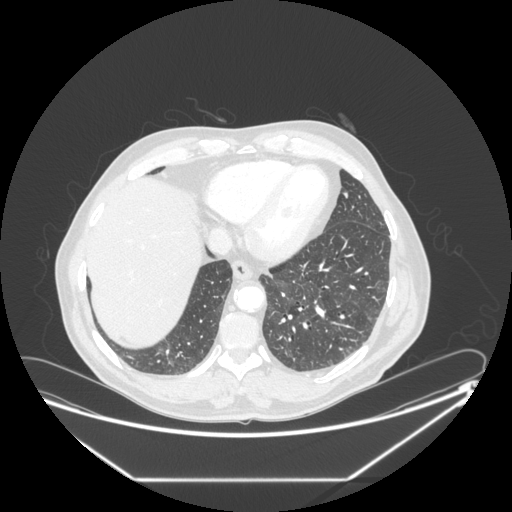
Axial slice 95 of 277 of a chest CT (slice 1 is the lowest), reconstructed with the STANDARD kernel at 120 kVp; 1.25 mm slice thickness and 450 mm image width.
Pulmonary nodule at left=343, top=192, right=349, bottom=198 (box = the union of the readers' outlines on this slice), outlined by two of the four readers; longest diameter on this slice 6.6 mm on average over the two outlines (6.3–6.9 mm). Ratings, by the readers' most common answer with dissent counted, for the whole nodule: texture split among the readers: 4/5 (one), 5/5 (solid) (one); margin split among the readers: 3/5 (one), 5/5 (circumscribed) (one); sphericity split among the readers: 2/5 (one), 4/5 (one); calcification absent from both readers; internal structure soft tissue, both readers agreeing; subtlety split among the readers: 3/5 (one), 5/5 (one); malignancy likelihood 2/5, both readers agreeing. Scale key (1–5): texture non-solid→solid, margin indistinct→circumscribed, sphericity linear→round, subtlety extremely subtle→obvious, malignancy likelihood highly unlikely→highly suspicious of cancer. Box edges are in pixels from the top-left corner of the image.